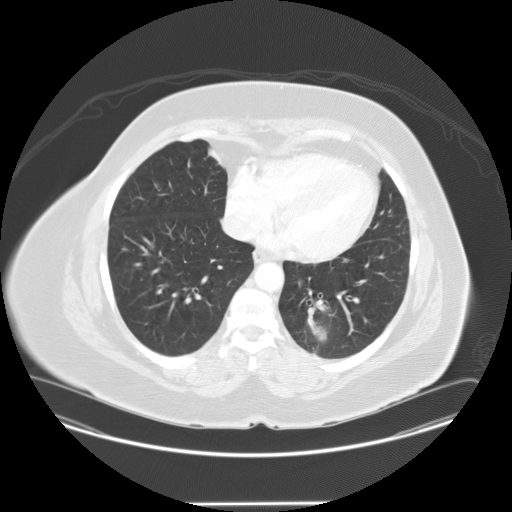
Chest CT, axial plane, 120 kVp, kernel STANDARD. Slice 24/95 from the bottom of the scan; thickness 2.50 mm; image width 440 mm.
Pulmonary nodule outlined by all four readers; box left=309, top=322, right=330, bottom=343 (the union of the readers' outlines on this slice); the four outlines give a longest diameter on this slice between 13.1 and 19.5 mm. Ratings across the readers, for the whole nodule: texture from 4/5 to 5/5 (solid) across the four readers; margin from 3/5 to 5/5 (circumscribed) across the four readers; sphericity from 3/5 (ovoid) to 5/5 (round) across the four readers; calcification absent, all four readers agreeing; internal structure soft tissue from all four readers; subtlety 3–5/5 (the readers disagree); malignancy likelihood rated between 2 and 4 out of 5 by the four readers. Scale key (1–5): texture non-solid→solid, margin indistinct→circumscribed, sphericity linear→round, subtlety extremely subtle→obvious, malignancy likelihood highly unlikely→highly suspicious of cancer. Box edges are in pixels from the top-left corner of the image.